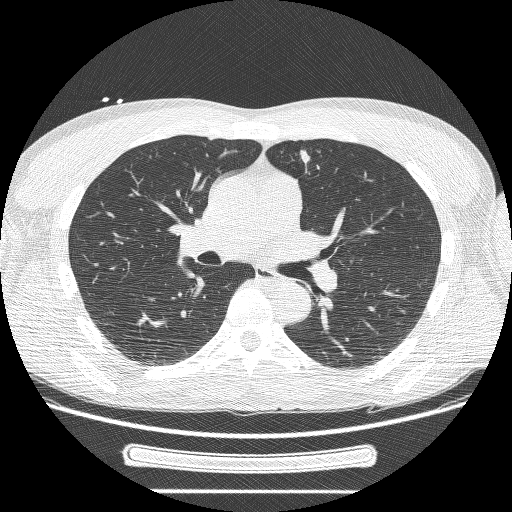
Slice 141/244 of a chest CT, counting up from the lowest; image width 373 mm, slice thickness 1.25 mm. Pulmonary nodule, outlined by three of the four readers, two of them on this slice. Box on this slice left=299, top=149, right=311, bottom=165, the union of the readers' outlines on this slice; the two outlines give a longest diameter on this slice between 11.7 and 12.0 mm. Ratings across the readers, for the whole nodule: texture from 3/5 (part-solid) to 5/5 (solid) across the three readers; margin from 1/5 (indistinct) to 3/5 across the three readers; sphericity from 2/5 to 4/5 across the three readers; calcification absent, all three readers agreeing; internal structure soft tissue, all three readers agreeing; subtlety 5/5 from all three readers; malignancy likelihood 3–5/5 (the readers disagree). Scale key (1–5): texture non-solid→solid, margin indistinct→circumscribed, sphericity linear→round, subtlety extremely subtle→obvious, malignancy likelihood highly unlikely→highly suspicious of cancer. Box edges are in pixels from the top-left corner of the image.
Acquired at 120 kVp and reconstructed with the BONE kernel.